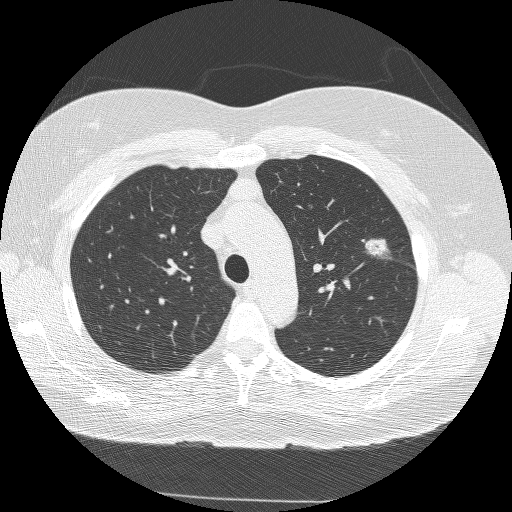
Axial chest CT slice 188 of 245 (counted from the lowest slice); tube voltage 120 kVp, convolution kernel BONE; slices 1.25 mm thick, image width 340 mm.
Pulmonary nodule, outlined by all four readers. Box on this slice left=364, top=238, right=393, bottom=260, the union of the readers' outlines on this slice; median longest diameter on this slice 19.4 mm (readers' outlines 17.6–22.0 mm). Median ratings and the readers' spread, for the whole nodule: texture 5/5 (solid) at the median of four readers, spread 4/5 to 5/5 (solid); margin 3.5/5 at the median of four readers, spread 3/5 to 4/5; median sphericity 3.5/5 (readers ranged 3/5 (ovoid) to 5/5 (round)); calcification absent from all four readers; internal structure soft tissue from all four readers; subtlety 5/5 from all four readers; malignancy likelihood 5/5 from all four readers. Scale key (1–5): texture non-solid→solid, margin indistinct→circumscribed, sphericity linear→round, subtlety extremely subtle→obvious, malignancy likelihood highly unlikely→highly suspicious of cancer. Box edges are in pixels from the top-left corner of the image.